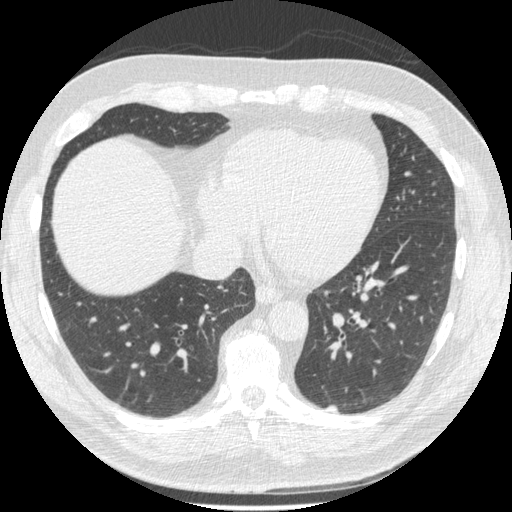
Chest CT, axial plane, 120 kVp, kernel STANDARD. Slice 207/557 from the bottom of the scan; thickness 1.25 mm; image width 360 mm.
Pulmonary nodule, outlined by two of the four readers. Box on this slice left=323, top=405, right=340, bottom=414, the union of the readers' outlines on this slice; longest diameter on this slice 10.5 mm on average over the two outlines (8.2–12.7 mm). The readers' prevailing ratings and who disagreed, for the whole nodule: texture 5/5 (solid), both readers agreeing; margin 3/5 from both readers; sphericity 3/5 (ovoid) from both readers; calcification absent from both readers; internal structure soft tissue, both readers agreeing; subtlety 3/5 from both readers; malignancy likelihood split among the readers: 1/5 (one), 3/5 (one). Scale key (1–5): texture non-solid→solid, margin indistinct→circumscribed, sphericity linear→round, subtlety extremely subtle→obvious, malignancy likelihood highly unlikely→highly suspicious of cancer. Box edges are in pixels from the top-left corner of the image.